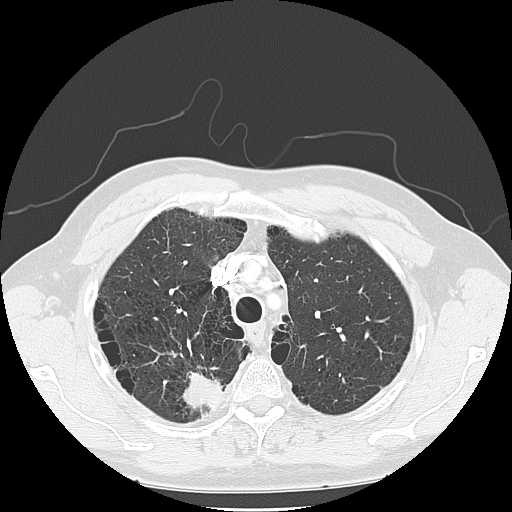
This is axial slice 103 of 133 (slice 1 is the lowest) of a chest CT; the image is 360 mm wide and the slice is 2.50 mm thick. Pulmonary nodule outlined by one of the four readers; box left=183, top=374, right=222, bottom=408 (that reader's outline on this slice); longest diameter on this slice 28.5 mm. Ratings by that reader, for the whole nodule: texture 5/5 (solid); margin 3/5; sphericity 3/5 (ovoid); calcification absent; internal structure soft tissue; subtlety 5/5; malignancy likelihood 2/5. Scale key (1–5): texture non-solid→solid, margin indistinct→circumscribed, sphericity linear→round, subtlety extremely subtle→obvious, malignancy likelihood highly unlikely→highly suspicious of cancer. Box edges are in pixels from the top-left corner of the image.
Scan settings: 120 kVp, LUNG reconstruction kernel.